Axial slice 180 of 341 of a chest CT (slice 1 is the lowest), reconstructed with the B45f kernel at 120 kVp; 1.00 mm slice thickness and 380 mm image width.
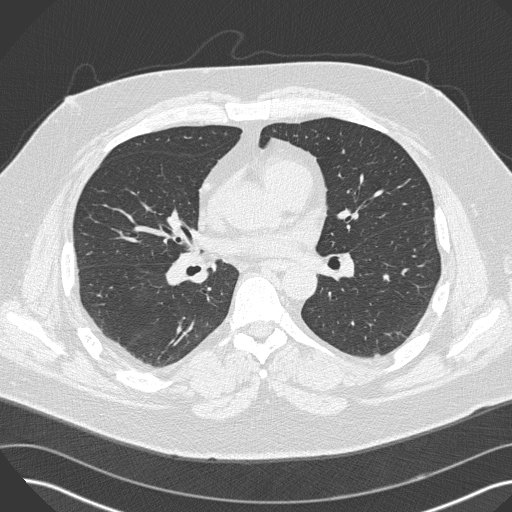
Pulmonary nodule, outlined by all four readers. Box on this slice left=383, top=274, right=389, bottom=280, the union of the readers' outlines on this slice; longest diameter on this slice 4.3 mm on average over the four outlines (3.7–5.4 mm). The readers' prevailing ratings and who disagreed, for the whole nodule: texture 5/5 (solid), all four readers agreeing; margin split among the readers: 4/5 (two), 5/5 (circumscribed) (two); sphericity 5/5 (round) by two of four readers; the rest gave 3/5 (ovoid) (one), 4/5 (one); calcification absent, all four readers agreeing; internal structure soft tissue from all four readers; subtlety 3/5 by two of four readers; the rest gave 1/5 (one), 2/5 (one); malignancy likelihood split among the readers: 2/5 (two), 3/5 (two). Scale key (1–5): texture non-solid→solid, margin indistinct→circumscribed, sphericity linear→round, subtlety extremely subtle→obvious, malignancy likelihood highly unlikely→highly suspicious of cancer. Box edges are in pixels from the top-left corner of the image.